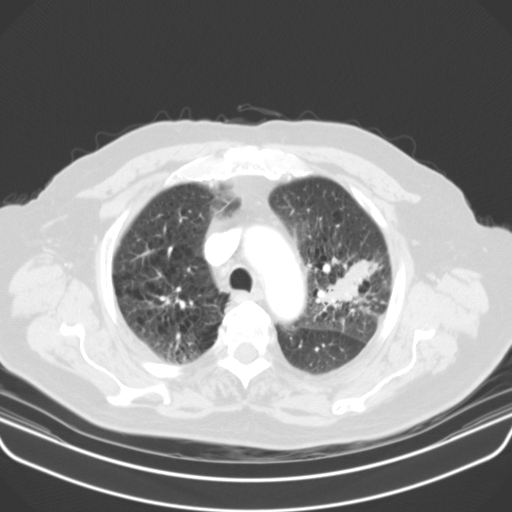
Chest CT, axial plane, 130 kVp, kernel B31s. Slice 85/107 from the bottom of the scan; thickness 3.00 mm; image width 380 mm.
The readers outlined no nodule of 3 mm or more on this slice.